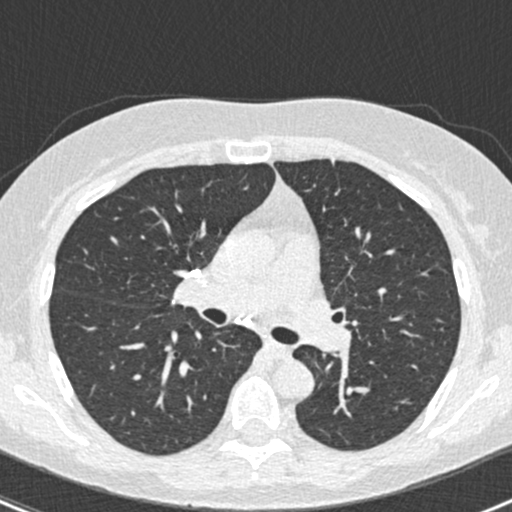
Chest CT, axial plane, 120 kVp, kernel B30f. Slice 272/429 from the bottom of the scan; thickness 0.75 mm; image width 300 mm.
The readers outlined no nodule of 3 mm or more on this slice.